Axial slice 206 of 248 of a chest CT (slice 1 is the lowest), reconstructed with the D kernel at 120 kVp; 2.00 mm slice thickness and 324 mm image width.
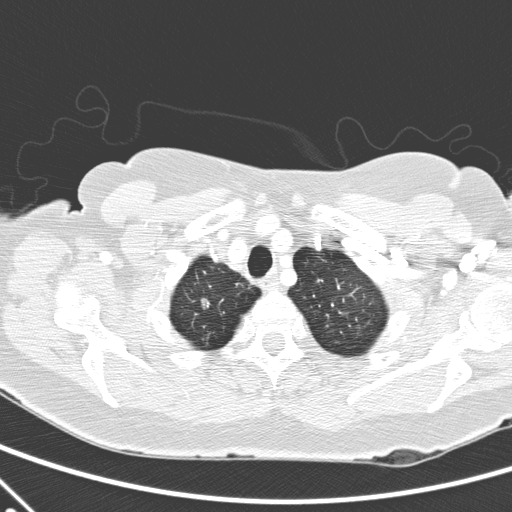
Pulmonary nodule outlined by one of the four readers; box left=200, top=298, right=208, bottom=309 (that reader's outline on this slice); longest diameter on this slice 8.1 mm. Ratings by that reader, for the whole nodule: texture 3/5 (part-solid); margin 4/5; sphericity 2/5; calcification absent; internal structure soft tissue; subtlety 5/5; malignancy likelihood 4/5. Scale key (1–5): texture non-solid→solid, margin indistinct→circumscribed, sphericity linear→round, subtlety extremely subtle→obvious, malignancy likelihood highly unlikely→highly suspicious of cancer. Box edges are in pixels from the top-left corner of the image.